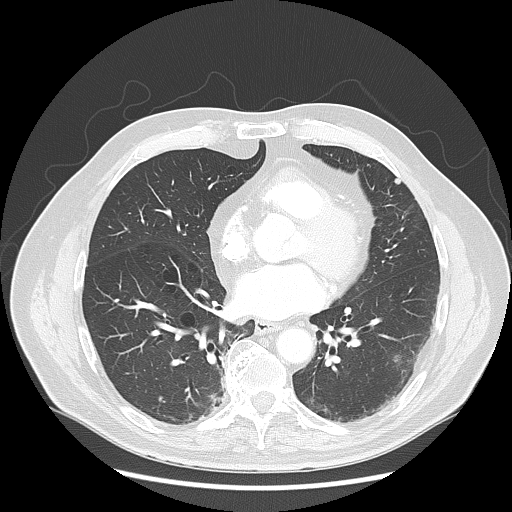
This is axial slice 72 of 143 (slice 1 is the lowest) of a chest CT; the image is 400 mm wide and the slice is 2.50 mm thick. Pulmonary nodule at left=394, top=178, right=401, bottom=185 (box = the union of the readers' outlines on this slice), outlined by all four readers; longest diameter on this slice 5.7–6.7 mm across the four outlines. The readers' ratings, as ranges where they differ, for the whole nodule: texture 5/5 (solid), all four readers agreeing; margin 5/5 (circumscribed) from all four readers; sphericity from 4/5 to 5/5 (round) across the four readers; calcification absent, all four readers agreeing; internal structure soft tissue from all four readers; subtlety 3–4/5 (the readers disagree); malignancy likelihood from 2/5 to 3/5 across the four readers. Scale key (1–5): texture non-solid→solid, margin indistinct→circumscribed, sphericity linear→round, subtlety extremely subtle→obvious, malignancy likelihood highly unlikely→highly suspicious of cancer. Box edges are in pixels from the top-left corner of the image.
Tube voltage 120 kVp; convolution kernel LUNG.